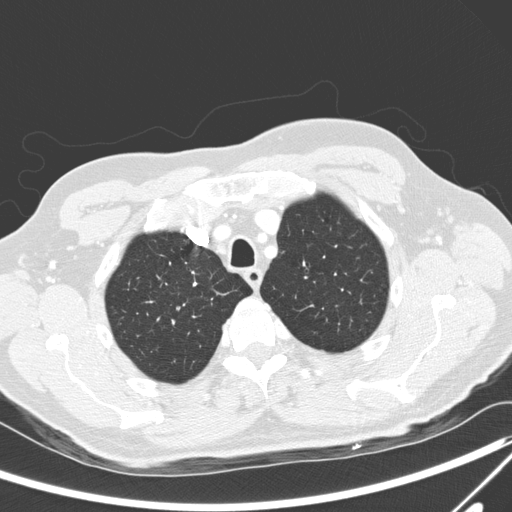
Chest CT, axial plane, 120 kVp, kernel D. Slice 235/300 from the bottom of the scan; thickness 2.00 mm; image width 347 mm.
Pulmonary nodule at left=175, top=306, right=181, bottom=311 (box = that reader's outline on this slice), outlined by one of the four readers; longest diameter on this slice 4.9 mm. That reader's ratings, for the whole nodule: texture 5/5 (solid); margin 4/5; sphericity 5/5 (round); calcification absent; internal structure soft tissue; subtlety 5/5; malignancy likelihood 3/5. Scale key (1–5): texture non-solid→solid, margin indistinct→circumscribed, sphericity linear→round, subtlety extremely subtle→obvious, malignancy likelihood highly unlikely→highly suspicious of cancer. Box edges are in pixels from the top-left corner of the image.